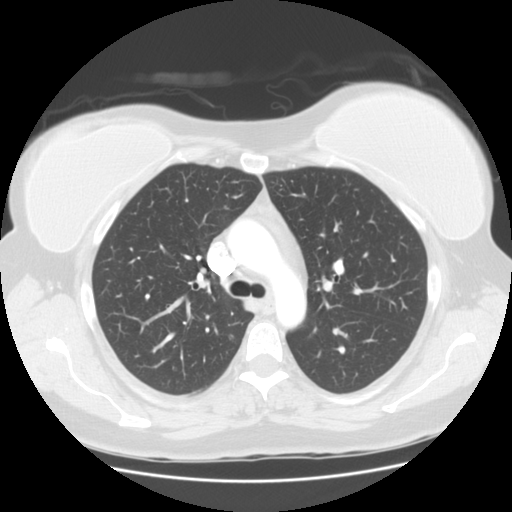
Axial slice 102 of 139 of a chest CT (slice 1 is the lowest), reconstructed with the STANDARD kernel at 120 kVp; 2.50 mm slice thickness and 360 mm image width.
Pulmonary nodule outlined by one of the four readers; box left=230, top=335, right=233, bottom=339 (that reader's outline on this slice); longest diameter on this slice 3.1 mm. That reader's ratings, for the whole nodule: texture 1/5 (non-solid); margin 1/5 (indistinct); sphericity 5/5 (round); calcification absent; internal structure soft tissue; subtlety 1/5; malignancy likelihood 3/5. Scale key (1–5): texture non-solid→solid, margin indistinct→circumscribed, sphericity linear→round, subtlety extremely subtle→obvious, malignancy likelihood highly unlikely→highly suspicious of cancer. Box edges are in pixels from the top-left corner of the image.